Axial chest CT slice 129 of 239 (counted from the lowest slice); tube voltage 120 kVp, convolution kernel BONE; slices 1.25 mm thick, image width 407 mm.
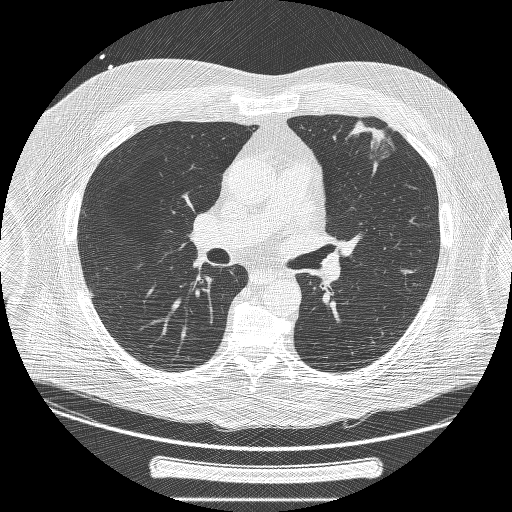
Pulmonary nodule, outlined by two of the four readers. Box on this slice left=345, top=120, right=393, bottom=160, the union of the readers' outlines on this slice; median longest diameter on this slice 36.0 mm (readers' outlines 32.0–39.9 mm). Ratings, median across the readers with their spread, for the whole nodule: median texture 4/5 (readers ranged 3/5 (part-solid) to 5/5 (solid)); margin 2/5 at the median of two readers, spread 1/5 (indistinct) to 3/5; median sphericity 2/5 (readers ranged 1/5 (linear) to 3/5 (ovoid)); calcification absent from both readers; internal structure soft tissue from both readers; subtlety 5/5, both readers agreeing; malignancy likelihood 5/5 from both readers. Scale key (1–5): texture non-solid→solid, margin indistinct→circumscribed, sphericity linear→round, subtlety extremely subtle→obvious, malignancy likelihood highly unlikely→highly suspicious of cancer. Box edges are in pixels from the top-left corner of the image.